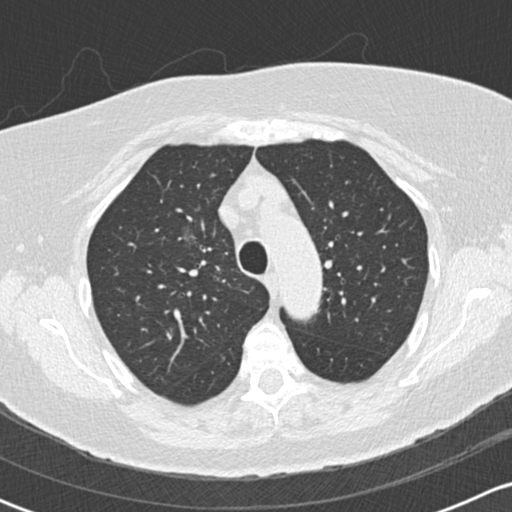
Axial chest CT slice 128 of 172 (counted from the lowest slice); 2.00 mm thick, image width 310 mm. Pulmonary nodule at left=183, top=228, right=196, bottom=243 (box = that reader's outline on this slice), outlined by one of the four readers; longest diameter on this slice 11.3 mm. Ratings by that reader, for the whole nodule: texture 1/5 (non-solid); margin 1/5 (indistinct); sphericity 2/5; calcification absent; internal structure soft tissue; subtlety 1/5; malignancy likelihood 4/5. Scale key (1–5): texture non-solid→solid, margin indistinct→circumscribed, sphericity linear→round, subtlety extremely subtle→obvious, malignancy likelihood highly unlikely→highly suspicious of cancer. Box edges are in pixels from the top-left corner of the image.
Scan settings: 120 kVp, B30f reconstruction kernel.